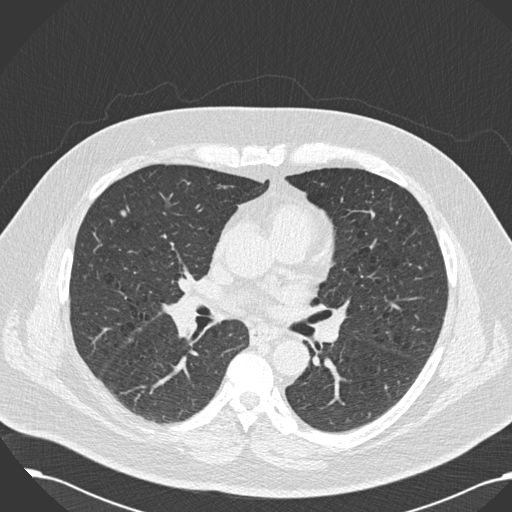
This is axial slice 94 of 181 (slice 1 is the lowest) of a chest CT; the image is 390 mm wide and the slice is 2.00 mm thick. Pulmonary nodule outlined by three of the four readers; box left=119, top=210, right=127, bottom=218 (the union of the readers' outlines on this slice); longest diameter on this slice 6.4 mm on average over the three outlines (4.4–7.5 mm). The readers' prevailing ratings and who disagreed, for the whole nodule: texture 5/5 (solid) by two of three readers; the rest gave 4/5 (one); most readers (two of three) put margin at 5/5 (circumscribed), others 4/5 (one); most readers (two of three) put sphericity at 4/5, others 5/5 (round) (one); calcification absent, all three readers agreeing; internal structure soft tissue, all three readers agreeing; subtlety 4/5, all three readers agreeing; malignancy likelihood 3/5 by two of three readers; the rest gave 2/5 (one). Scale key (1–5): texture non-solid→solid, margin indistinct→circumscribed, sphericity linear→round, subtlety extremely subtle→obvious, malignancy likelihood highly unlikely→highly suspicious of cancer. Box edges are in pixels from the top-left corner of the image.
Scan settings: 120 kVp, B30f reconstruction kernel.